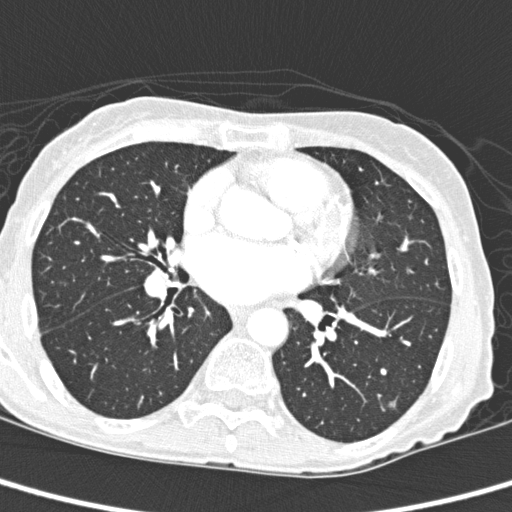
Axial chest CT slice 137 of 280 (counted from the lowest slice); tube voltage 120 kVp, convolution kernel D; slices 1.00 mm thick, image width 289 mm.
Pulmonary nodule outlined by two of the four readers; box left=386, top=401, right=396, bottom=409 (the union of the readers' outlines on this slice); median longest diameter on this slice 6.0 mm (readers' outlines 4.9–7.2 mm). Median ratings and the readers' spread, for the whole nodule: median texture 3.5/5 (readers ranged 3/5 (part-solid) to 4/5); margin 4/5, both readers agreeing; median sphericity 4.5/5 (readers ranged 4/5 to 5/5 (round)); calcification absent, both readers agreeing; internal structure soft tissue from both readers; subtlety 4.5/5 at the median of two readers, spread 4–5; median malignancy likelihood 3/5 (readers ranged 2–4). Scale key (1–5): texture non-solid→solid, margin indistinct→circumscribed, sphericity linear→round, subtlety extremely subtle→obvious, malignancy likelihood highly unlikely→highly suspicious of cancer. Box edges are in pixels from the top-left corner of the image.